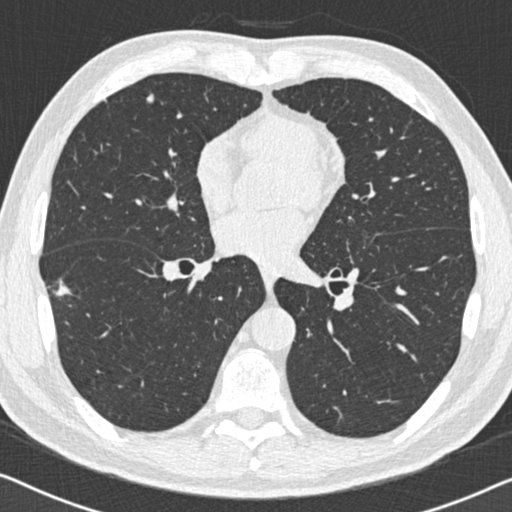
One axial slice (297 of 558, counting up from the lowest) of a chest CT acquired at 120 kVp with the B30f kernel; the image is 332 mm wide and the slice is 0.75 mm thick.
Two pulmonary nodules are outlined on this slice; from the image's left to its right: (1) Pulmonary nodule at left=51, top=278, right=73, bottom=302 (box = the union of the readers' outlines on this slice), outlined by all four readers; longest diameter on this slice 12.6 mm on average over the four outlines (10.6–15.0 mm). Ratings, by the readers' most common answer with dissent counted, for the whole nodule: texture 5/5 (solid) by two of four readers; the rest gave 3/5 (part-solid) (one), 4/5 (one); margin 4/5 by two of four readers; the rest gave 1/5 (indistinct) (one), 2/5 (one); sphericity split among the readers: 2/5 (two), 4/5 (two); calcification absent from all four readers; internal structure soft tissue from all four readers; most readers (three of four) put subtlety at 5/5, others 4/5 (one); malignancy likelihood 4/5 by three of four readers; the rest gave 5/5 (one). (2) Pulmonary nodule outlined by all four readers; box left=146, top=93, right=155, bottom=104 (the union of the readers' outlines on this slice); longest diameter on this slice 6.3 mm on average over the four outlines (5.2–7.6 mm). Ratings, by the readers' most common answer with dissent counted, for the whole nodule: most readers (three of four) put texture at 5/5 (solid), others 4/5 (one); most readers (three of four) put margin at 4/5, others 5/5 (circumscribed) (one); sphericity 3/5 (ovoid) by three of four readers; the rest gave 4/5 (one); calcification absent from all four readers; internal structure soft tissue, all four readers agreeing; most readers (three of four) put subtlety at 4/5, others 5/5 (one); most readers (three of four) put malignancy likelihood at 3/5, others 4/5 (one). Scale key (1–5): texture non-solid→solid, margin indistinct→circumscribed, sphericity linear→round, subtlety extremely subtle→obvious, malignancy likelihood highly unlikely→highly suspicious of cancer. Box edges are in pixels from the top-left corner of the image.